Chest CT, axial plane, 120 kVp, kernel STANDARD. Slice 151/261 from the bottom of the scan; thickness 1.25 mm; image width 350 mm.
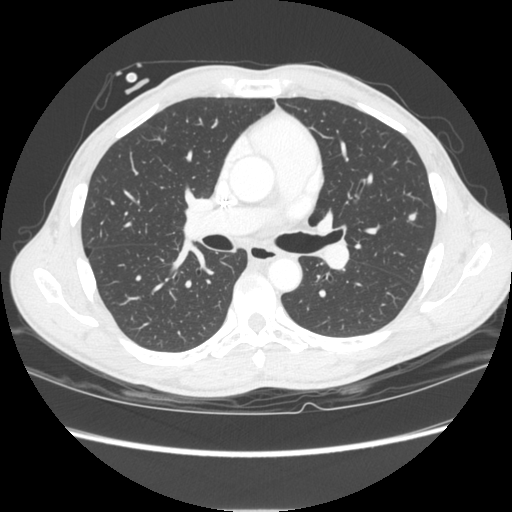
Pulmonary nodule at left=408, top=211, right=418, bottom=222 (box = the union of the readers' outlines on this slice), outlined by all four readers; median longest diameter on this slice 6.5 mm (readers' outlines 5.3–9.2 mm). Median ratings and the readers' spread, for the whole nodule: texture 5/5 (solid) from all four readers; margin 5/5 (circumscribed) from all four readers; sphericity 4/5 at the median of four readers, spread 3/5 (ovoid) to 5/5 (round); calcification absent, all four readers agreeing; internal structure soft tissue from all four readers; median subtlety 3.5/5 (readers ranged 3–4); malignancy likelihood 3/5 at the median of four readers, spread 2–4. Scale key (1–5): texture non-solid→solid, margin indistinct→circumscribed, sphericity linear→round, subtlety extremely subtle→obvious, malignancy likelihood highly unlikely→highly suspicious of cancer. Box edges are in pixels from the top-left corner of the image.